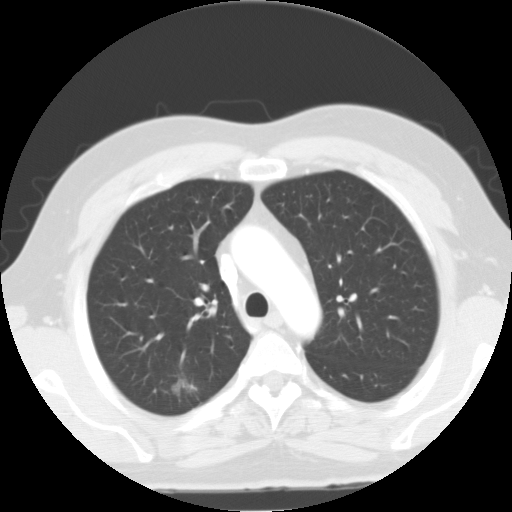
Chest CT, axial plane, 135 kVp, kernel FC01. Slice 80/116 from the bottom of the scan; thickness 3.00 mm; image width 354 mm.
Pulmonary nodule at left=172, top=373, right=197, bottom=399 (box = the union of the readers' outlines on this slice), outlined by all four readers; longest diameter on this slice 7.9–17.6 mm across the four outlines. The readers' ratings, as ranges where they differ, for the whole nodule: texture from 3/5 (part-solid) to 5/5 (solid) across the four readers; margin from 1/5 (indistinct) to 2/5 across the four readers; sphericity from 2/5 to 3/5 (ovoid) across the four readers; calcification absent, all four readers agreeing; internal structure soft tissue, all four readers agreeing; subtlety rated between 4 and 5 out of 5 by the four readers; malignancy likelihood 2–5/5 (the readers disagree). Scale key (1–5): texture non-solid→solid, margin indistinct→circumscribed, sphericity linear→round, subtlety extremely subtle→obvious, malignancy likelihood highly unlikely→highly suspicious of cancer. Box edges are in pixels from the top-left corner of the image.